Axial slice 209 of 246 of a chest CT (slice 1 is the lowest), reconstructed with the BONE kernel at 120 kVp; 1.25 mm slice thickness and 300 mm image width.
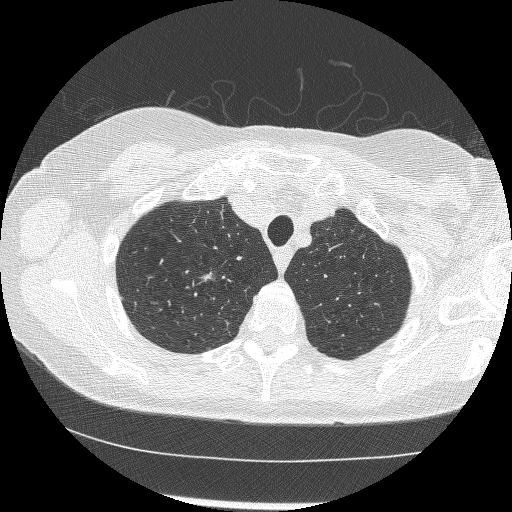
Pulmonary nodule, outlined by all four readers. Box on this slice left=200, top=271, right=214, bottom=282, the union of the readers' outlines on this slice; longest diameter on this slice 5.6–8.9 mm across the four outlines. The readers' ratings, as ranges where they differ, for the whole nodule: texture from 3/5 (part-solid) to 5/5 (solid) across the four readers; margin from 1/5 (indistinct) to 3/5 across the four readers; sphericity from 2/5 to 3/5 (ovoid) across the four readers; calcification absent from all four readers; internal structure soft tissue from all four readers; subtlety 3–5/5 (the readers disagree); malignancy likelihood rated between 3 and 5 out of 5 by the four readers. Scale key (1–5): texture non-solid→solid, margin indistinct→circumscribed, sphericity linear→round, subtlety extremely subtle→obvious, malignancy likelihood highly unlikely→highly suspicious of cancer. Box edges are in pixels from the top-left corner of the image.